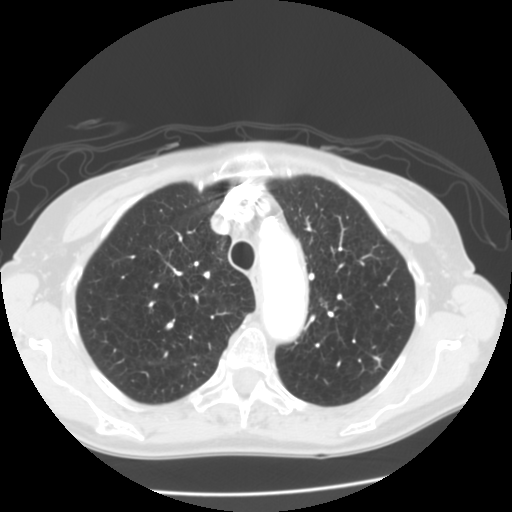
Chest CT, axial plane, 120 kVp, kernel STANDARD. Slice 110/141 from the bottom of the scan; thickness 2.50 mm; image width 320 mm.
Pulmonary nodule at left=372, top=356, right=383, bottom=371 (box = the one reader's outline on this slice), outlined by three of the four readers, one of them on this slice; longest diameter on this slice 9.8 mm. The readers' ratings, as ranges where they differ, for the whole nodule: texture from 4/5 to 5/5 (solid) across the three readers; margin 4/5, all three readers agreeing; sphericity from 2/5 to 5/5 (round) across the three readers; calcification absent, all three readers agreeing; internal structure soft tissue from all three readers; subtlety rated between 3 and 5 out of 5 by the three readers; malignancy likelihood 3–4/5 (the readers disagree). Scale key (1–5): texture non-solid→solid, margin indistinct→circumscribed, sphericity linear→round, subtlety extremely subtle→obvious, malignancy likelihood highly unlikely→highly suspicious of cancer. Box edges are in pixels from the top-left corner of the image.